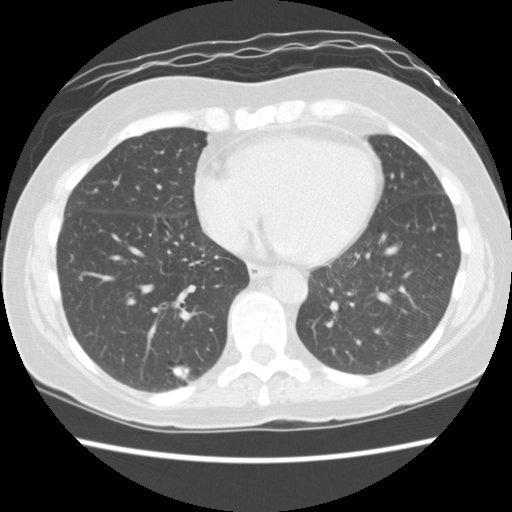
This is axial slice 51 of 156 (slice 1 is the lowest) of a chest CT; the image is 330 mm wide and the slice is 2.50 mm thick. Pulmonary nodule outlined by all four readers; box left=172, top=365, right=191, bottom=379 (the union of the readers' outlines on this slice); median longest diameter on this slice 11.0 mm (readers' outlines 6.3–12.5 mm). Ratings, median across the readers with their spread, for the whole nodule: texture 5/5 (solid), all four readers agreeing; margin 4.5/5 at the median of four readers, spread 4/5 to 5/5 (circumscribed); sphericity 3.5/5 at the median of four readers, spread 3/5 (ovoid) to 5/5 (round); calcification: solid calcification (three), absent (one); internal structure soft tissue from all four readers; subtlety 5/5, all four readers agreeing; malignancy likelihood 1/5 at the median of four readers, spread 1–5. Scale key (1–5): texture non-solid→solid, margin indistinct→circumscribed, sphericity linear→round, subtlety extremely subtle→obvious, malignancy likelihood highly unlikely→highly suspicious of cancer. Box edges are in pixels from the top-left corner of the image.
Tube voltage 120 kVp; convolution kernel STANDARD.